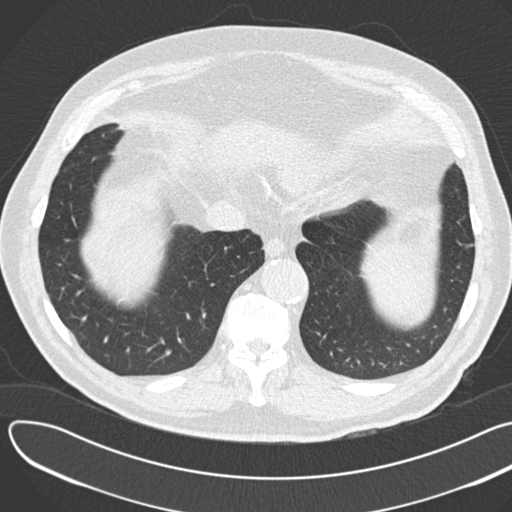
Chest CT, axial plane, 120 kVp, kernel B30f. Slice 54/190 from the bottom of the scan; thickness 2.00 mm; image width 380 mm.
Pulmonary nodule, outlined by one of the four readers. Box on this slice left=467, top=244, right=473, bottom=248, that reader's outline on this slice; longest diameter on this slice 5.0 mm. That reader's ratings, for the whole nodule: texture 4/5; margin 4/5; sphericity 3/5 (ovoid); calcification absent; internal structure soft tissue; subtlety 3/5; malignancy likelihood 3/5. Scale key (1–5): texture non-solid→solid, margin indistinct→circumscribed, sphericity linear→round, subtlety extremely subtle→obvious, malignancy likelihood highly unlikely→highly suspicious of cancer. Box edges are in pixels from the top-left corner of the image.